Axial slice 289 of 588 of a chest CT (slice 1 is the lowest), reconstructed with the B50f kernel at 120 kVp; 0.60 mm slice thickness and 263 mm image width.
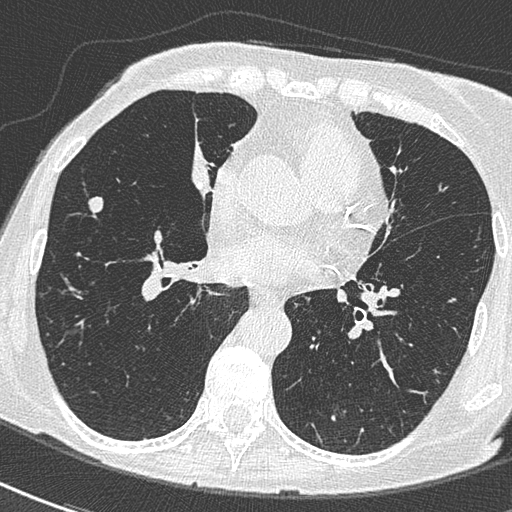
Pulmonary nodule at left=87, top=196, right=104, bottom=214 (box = the union of the readers' outlines on this slice), outlined by all four readers; median longest diameter on this slice 9.8 mm (readers' outlines 9.3–10.0 mm). Ratings, median across the readers with their spread, for the whole nodule: texture 5/5 (solid), all four readers agreeing; margin 5/5 (circumscribed) at the median of four readers, spread 4/5 to 5/5 (circumscribed); sphericity 3.5/5 at the median of four readers, spread 3/5 (ovoid) to 5/5 (round); calcification absent, all four readers agreeing; internal structure soft tissue from all four readers; subtlety 5/5 at the median of four readers, spread 4–5; median malignancy likelihood 3/5 (readers ranged 2–3). Scale key (1–5): texture non-solid→solid, margin indistinct→circumscribed, sphericity linear→round, subtlety extremely subtle→obvious, malignancy likelihood highly unlikely→highly suspicious of cancer. Box edges are in pixels from the top-left corner of the image.